Chest CT, axial plane, 130 kVp, kernel B31s. Slice 54/121 from the bottom of the scan; thickness 3.00 mm; image width 314 mm.
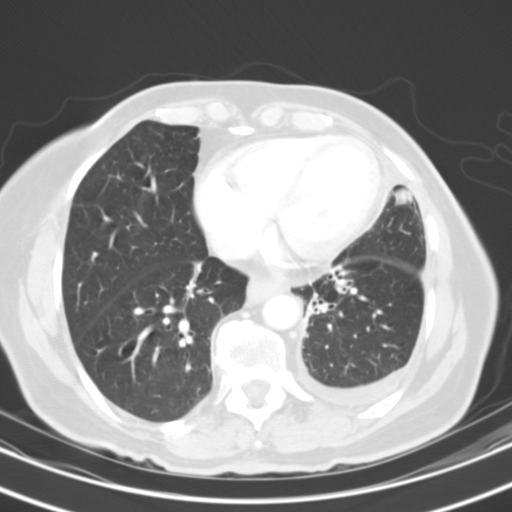
Pulmonary nodule outlined by two of the four readers; box left=395, top=188, right=413, bottom=206 (the union of the readers' outlines on this slice); longest diameter on this slice 12.1–13.1 mm across the two outlines. Ratings across the readers, for the whole nodule: texture 5/5 (solid) from both readers; margin from 3/5 to 4/5 across the two readers; sphericity from 4/5 to 5/5 (round) across the two readers; calcification absent, both readers agreeing; internal structure soft tissue from both readers; subtlety rated between 3 and 5 out of 5 by the two readers; malignancy likelihood 3–4/5 (the readers disagree). Scale key (1–5): texture non-solid→solid, margin indistinct→circumscribed, sphericity linear→round, subtlety extremely subtle→obvious, malignancy likelihood highly unlikely→highly suspicious of cancer. Box edges are in pixels from the top-left corner of the image.